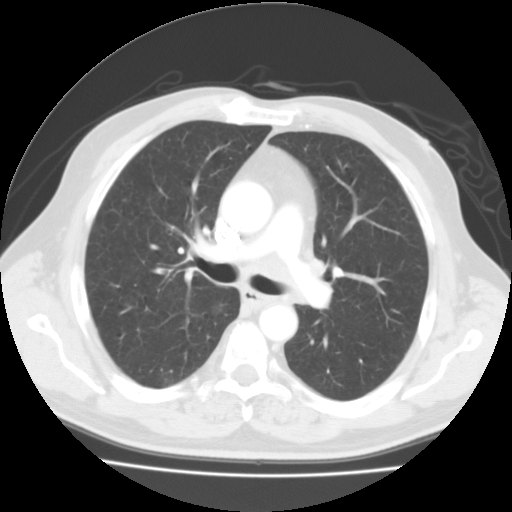
Axial slice 73 of 114 of a chest CT (slice 1 is the lowest), reconstructed with the FC01 kernel at 135 kVp; 3.00 mm slice thickness and 364 mm image width.
Pulmonary nodule outlined by one of the four readers; box left=210, top=301, right=227, bottom=316 (that reader's outline on this slice); longest diameter on this slice 12.4 mm. Ratings by that reader, for the whole nodule: texture 1/5 (non-solid); margin 1/5 (indistinct); sphericity 5/5 (round); calcification absent; internal structure soft tissue; subtlety 1/5; malignancy likelihood 3/5. Scale key (1–5): texture non-solid→solid, margin indistinct→circumscribed, sphericity linear→round, subtlety extremely subtle→obvious, malignancy likelihood highly unlikely→highly suspicious of cancer. Box edges are in pixels from the top-left corner of the image.